Axial slice 37 of 128 of a chest CT (slice 1 is the lowest), reconstructed with the BONE kernel at 140 kVp; 2.50 mm slice thickness and 313 mm image width.
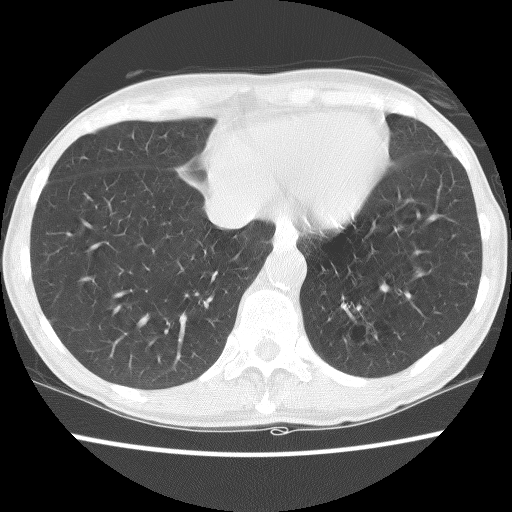
Pulmonary nodule outlined by one of the four readers; box left=49, top=318, right=56, bottom=325 (that reader's outline on this slice); longest diameter on this slice 5.3 mm. That reader's ratings, for the whole nodule: texture 1/5 (non-solid); margin 1/5 (indistinct); sphericity 4/5; calcification absent; internal structure soft tissue; subtlety 1/5; malignancy likelihood 1/5. Scale key (1–5): texture non-solid→solid, margin indistinct→circumscribed, sphericity linear→round, subtlety extremely subtle→obvious, malignancy likelihood highly unlikely→highly suspicious of cancer. Box edges are in pixels from the top-left corner of the image.